Chest CT, axial plane, 120 kVp, kernel B30f. Slice 199/455 from the bottom of the scan; thickness 0.75 mm; image width 324 mm.
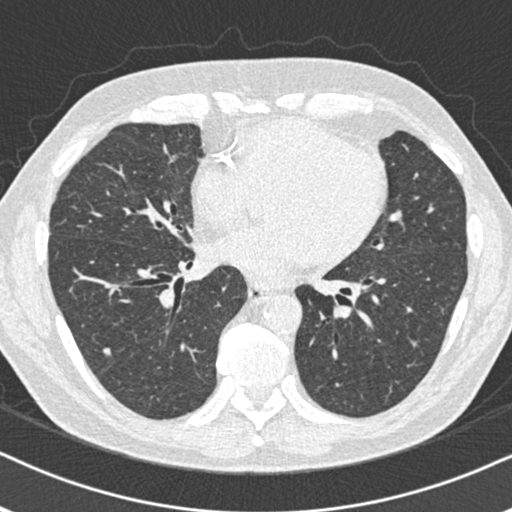
Pulmonary nodule at left=103, top=348, right=111, bottom=356 (box = the union of the readers' outlines on this slice), outlined by three of the four readers; longest diameter on this slice 6.7 mm on average over the three outlines (6.7 mm). The readers' prevailing ratings and who disagreed, for the whole nodule: texture 5/5 (solid), all three readers agreeing; margin 4/5, all three readers agreeing; sphericity 4/5 by two of three readers; the rest gave 5/5 (round) (one); calcification absent from all three readers; internal structure soft tissue from all three readers; most readers (two of three) put subtlety at 5/5, others 3/5 (one); malignancy likelihood 3/5, all three readers agreeing. Scale key (1–5): texture non-solid→solid, margin indistinct→circumscribed, sphericity linear→round, subtlety extremely subtle→obvious, malignancy likelihood highly unlikely→highly suspicious of cancer. Box edges are in pixels from the top-left corner of the image.